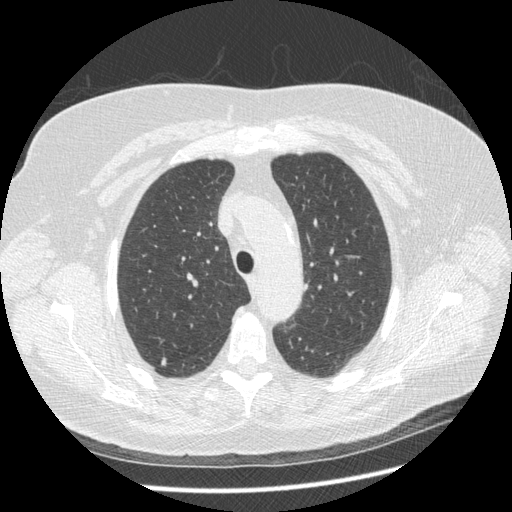
Chest CT, axial plane, 120 kVp, kernel STANDARD. Slice 294/413 from the bottom of the scan; thickness 1.25 mm; image width 360 mm.
Pulmonary nodule, outlined by two of the four readers. Box on this slice left=159, top=357, right=167, bottom=366, the union of the readers' outlines on this slice; longest diameter on this slice 7.1 mm on average over the two outlines (6.7–7.5 mm). The readers' prevailing ratings and who disagreed, for the whole nodule: texture 5/5 (solid), both readers agreeing; margin split among the readers: 3/5 (one), 4/5 (one); sphericity split among the readers: 2/5 (one), 3/5 (ovoid) (one); calcification absent, both readers agreeing; internal structure soft tissue, both readers agreeing; subtlety split among the readers: 3/5 (one), 4/5 (one); malignancy likelihood split among the readers: 3/5 (one), 5/5 (one). Scale key (1–5): texture non-solid→solid, margin indistinct→circumscribed, sphericity linear→round, subtlety extremely subtle→obvious, malignancy likelihood highly unlikely→highly suspicious of cancer. Box edges are in pixels from the top-left corner of the image.